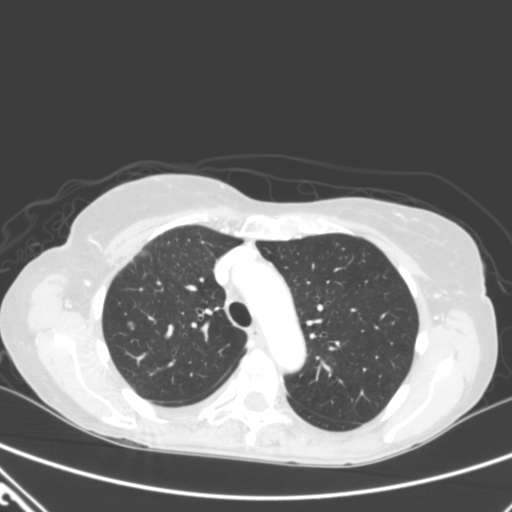
Axial chest CT slice 238 of 320 (counted from the lowest slice); tube voltage 120 kVp, convolution kernel B; slices 2.00 mm thick, image width 339 mm.
Pulmonary nodule, outlined by all four readers. Box on this slice left=125, top=320, right=135, bottom=332, the union of the readers' outlines on this slice; longest diameter on this slice 1.5–8.2 mm across the four outlines. Ratings across the readers, for the whole nodule: texture 5/5 (solid) from all four readers; margin from 4/5 to 5/5 (circumscribed) across the four readers; sphericity from 4/5 to 5/5 (round) across the four readers; calcification absent, all four readers agreeing; internal structure soft tissue, all four readers agreeing; subtlety 5/5, all four readers agreeing; malignancy likelihood 2–5/5 (the readers disagree). Scale key (1–5): texture non-solid→solid, margin indistinct→circumscribed, sphericity linear→round, subtlety extremely subtle→obvious, malignancy likelihood highly unlikely→highly suspicious of cancer. Box edges are in pixels from the top-left corner of the image.